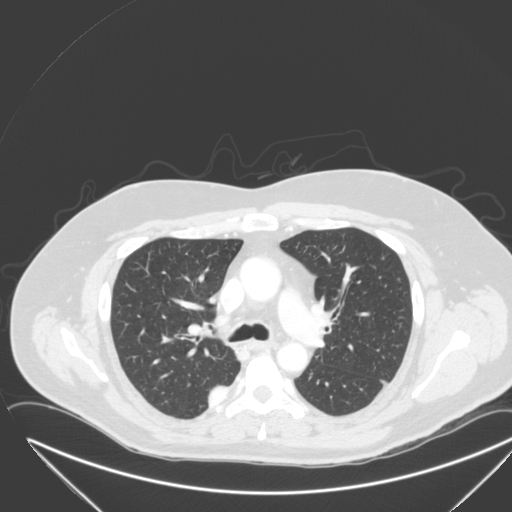
Axial chest CT slice 207 of 315 (counted from the lowest slice); 2.00 mm thick, image width 425 mm. Pulmonary nodule outlined by one of the four readers; box left=209, top=387, right=227, bottom=406 (that reader's outline on this slice); longest diameter on this slice 21.2 mm. Ratings by that reader, for the whole nodule: texture 5/5 (solid); margin 4/5; sphericity 2/5; calcification absent; internal structure soft tissue; subtlety 5/5; malignancy likelihood 4/5. Scale key (1–5): texture non-solid→solid, margin indistinct→circumscribed, sphericity linear→round, subtlety extremely subtle→obvious, malignancy likelihood highly unlikely→highly suspicious of cancer. Box edges are in pixels from the top-left corner of the image.
Tube voltage 120 kVp; convolution kernel B.